Chest CT, axial plane, 120 kVp, kernel BONE. Slice 148/250 from the bottom of the scan; thickness 1.25 mm; image width 369 mm.
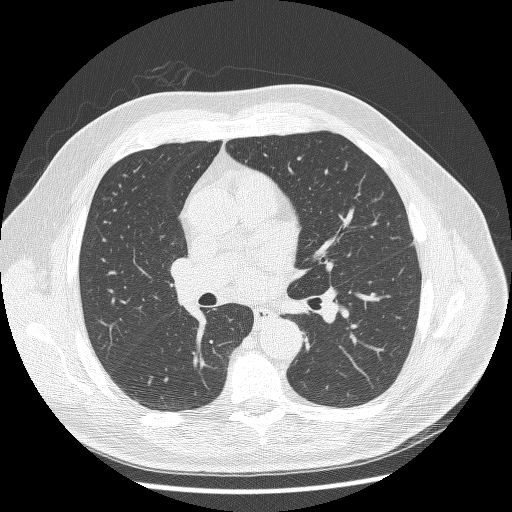
No nodule 3 mm or larger was outlined here by any reader.